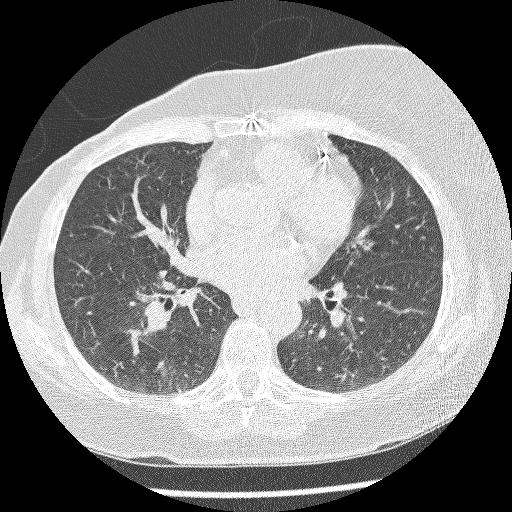
Slice 121/220 of a chest CT, counting up from the lowest; image width 306 mm, slice thickness 1.25 mm. Pulmonary nodule outlined by three of the four readers, one of them on this slice; box left=160, top=365, right=167, bottom=377 (the one reader's outline on this slice); longest diameter on this slice 7.3 mm. The readers' prevailing ratings and who disagreed, for the whole nodule: texture 5/5 (solid) by two of three readers; the rest gave 3/5 (part-solid) (one); most readers (two of three) put margin at 4/5, others 2/5 (one); sphericity 3/5 (ovoid) by two of three readers; the rest gave 4/5 (one); calcification absent from all three readers; internal structure soft tissue, all three readers agreeing; subtlety split among the readers: 1/5 (one), 3/5 (one), 4/5 (one); malignancy likelihood 3/5 by two of three readers; the rest gave 4/5 (one). Scale key (1–5): texture non-solid→solid, margin indistinct→circumscribed, sphericity linear→round, subtlety extremely subtle→obvious, malignancy likelihood highly unlikely→highly suspicious of cancer. Box edges are in pixels from the top-left corner of the image.
Scan settings: 120 kVp, BONE reconstruction kernel.